Axial chest CT slice 166 of 310 (counted from the lowest slice); tube voltage 120 kVp, convolution kernel D; slices 1.00 mm thick, image width 329 mm.
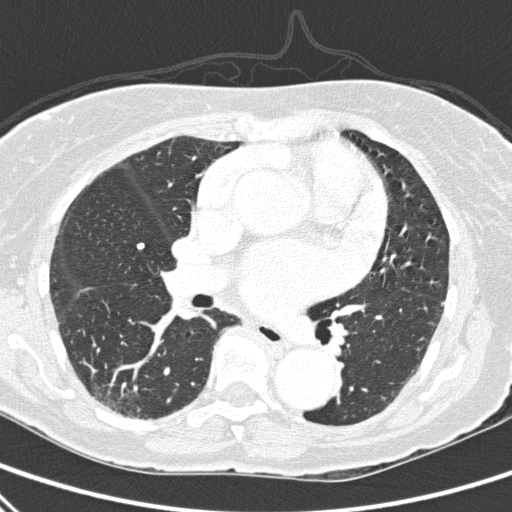
Pulmonary nodule outlined by all four readers; box left=136, top=243, right=145, bottom=250 (the union of the readers' outlines on this slice); longest diameter on this slice 4.9–6.6 mm across the four outlines. Ratings across the readers, for the whole nodule: texture 5/5 (solid) from all four readers; margin 5/5 (circumscribed), all four readers agreeing; sphericity from 3/5 (ovoid) to 5/5 (round) across the four readers; calcification solid calcification, all four readers agreeing; internal structure soft tissue, all four readers agreeing; subtlety 5/5 from all four readers; malignancy likelihood 1/5, all four readers agreeing. Scale key (1–5): texture non-solid→solid, margin indistinct→circumscribed, sphericity linear→round, subtlety extremely subtle→obvious, malignancy likelihood highly unlikely→highly suspicious of cancer. Box edges are in pixels from the top-left corner of the image.